Chest CT, axial plane, 120 kVp, kernel B70f. Slice 170/368 from the bottom of the scan; thickness 2.00 mm; image width 319 mm.
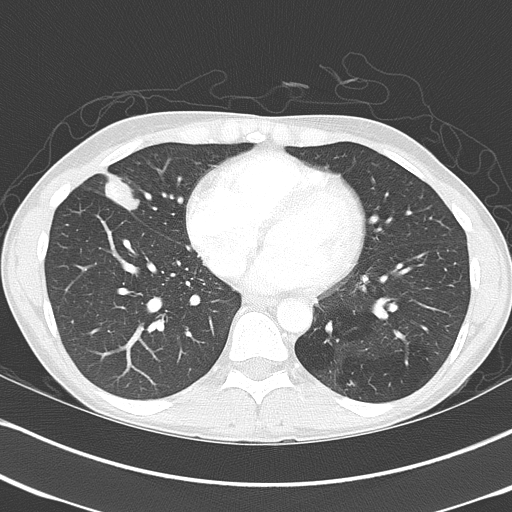
Pulmonary nodule at left=104, top=172, right=141, bottom=211 (box = the union of the readers' outlines on this slice), outlined by all four readers; longest diameter on this slice 27.0–31.8 mm across the four outlines. Ratings across the readers, for the whole nodule: texture 5/5 (solid), all four readers agreeing; margin from 2/5 to 5/5 (circumscribed) across the four readers; sphericity from 2/5 to 3/5 (ovoid) across the four readers; calcification split among the readers: laminated calcification (one), absent (one), popcorn calcification (one), non-central calcification (one); internal structure soft tissue from all four readers; subtlety 5/5 from all four readers; malignancy likelihood 1–5/5 (the readers disagree). Scale key (1–5): texture non-solid→solid, margin indistinct→circumscribed, sphericity linear→round, subtlety extremely subtle→obvious, malignancy likelihood highly unlikely→highly suspicious of cancer. Box edges are in pixels from the top-left corner of the image.